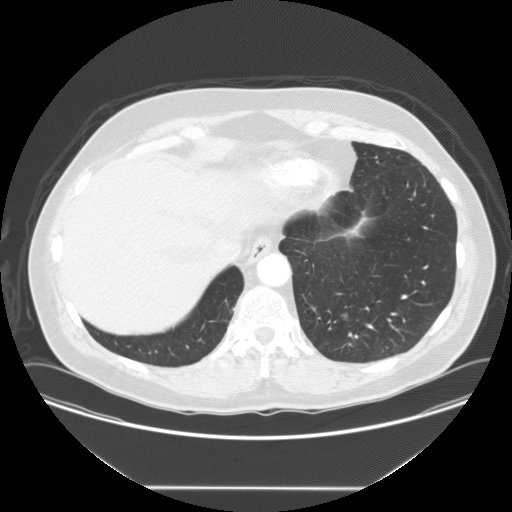
This is axial slice 41 of 145 (slice 1 is the lowest) of a chest CT; the image is 420 mm wide and the slice is 2.50 mm thick. Pulmonary nodule outlined by three of the four readers, two of them on this slice; box left=343, top=313, right=348, bottom=318 (the union of the readers' outlines on this slice); median longest diameter on this slice 4.0 mm (readers' outlines 3.7–4.4 mm). Median ratings and the readers' spread, for the whole nodule: texture 5/5 (solid), all three readers agreeing; margin 4/5 at the median of three readers, spread 3/5 to 4/5; median sphericity 3/5 (ovoid) (readers ranged 3/5 (ovoid) to 4/5); calcification absent, all three readers agreeing; internal structure soft tissue, all three readers agreeing; median subtlety 3/5 (readers ranged 3–4); malignancy likelihood 3/5 at the median of three readers, spread 2–4. Scale key (1–5): texture non-solid→solid, margin indistinct→circumscribed, sphericity linear→round, subtlety extremely subtle→obvious, malignancy likelihood highly unlikely→highly suspicious of cancer. Box edges are in pixels from the top-left corner of the image.
Tube voltage 120 kVp; convolution kernel STANDARD.